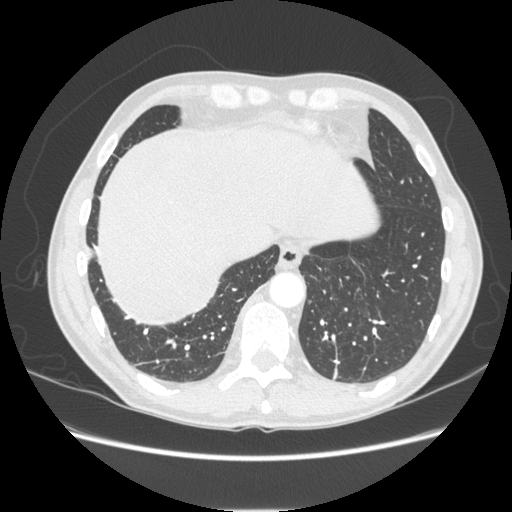
Axial chest CT slice 61 of 253 (counted from the lowest slice); tube voltage 120 kVp, convolution kernel STANDARD; slices 1.25 mm thick, image width 380 mm.
Pulmonary nodule, outlined by all four readers, one of them on this slice. Box on this slice left=186, top=353, right=190, bottom=357, the one reader's outline on this slice; longest diameter on this slice 3.7 mm. Ratings, by the readers' most common answer with dissent counted, for the whole nodule: texture 5/5 (solid), all four readers agreeing; margin 5/5 (circumscribed), all four readers agreeing; sphericity 5/5 (round) by three of four readers; the rest gave 4/5 (one); calcification absent, all four readers agreeing; internal structure soft tissue from all four readers; subtlety 5/5 by two of four readers; the rest gave 3/5 (one), 4/5 (one); malignancy likelihood split among the readers: 2/5 (one), 3/5 (one), 4/5 (one), 5/5 (one). Scale key (1–5): texture non-solid→solid, margin indistinct→circumscribed, sphericity linear→round, subtlety extremely subtle→obvious, malignancy likelihood highly unlikely→highly suspicious of cancer. Box edges are in pixels from the top-left corner of the image.